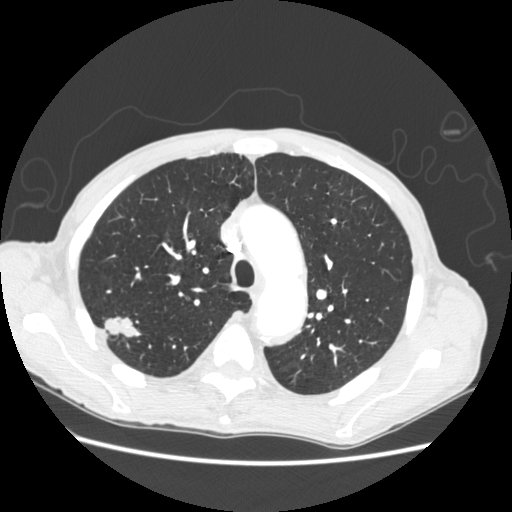
One axial slice (177 of 248, counting up from the lowest) of a chest CT acquired at 120 kVp with the STANDARD kernel; the image is 360 mm wide and the slice is 1.25 mm thick.
Pulmonary nodule outlined by all four readers; box left=103, top=315, right=142, bottom=338 (the union of the readers' outlines on this slice); longest diameter on this slice 22.6–28.5 mm across the four outlines. The readers' ratings, as ranges where they differ, for the whole nodule: texture 5/5 (solid) from all four readers; margin from 2/5 to 5/5 (circumscribed) across the four readers; sphericity from 3/5 (ovoid) to 4/5 across the four readers; calcification absent, all four readers agreeing; internal structure soft tissue from all four readers; subtlety 5/5, all four readers agreeing; malignancy likelihood rated between 3 and 5 out of 5 by the four readers. Scale key (1–5): texture non-solid→solid, margin indistinct→circumscribed, sphericity linear→round, subtlety extremely subtle→obvious, malignancy likelihood highly unlikely→highly suspicious of cancer. Box edges are in pixels from the top-left corner of the image.